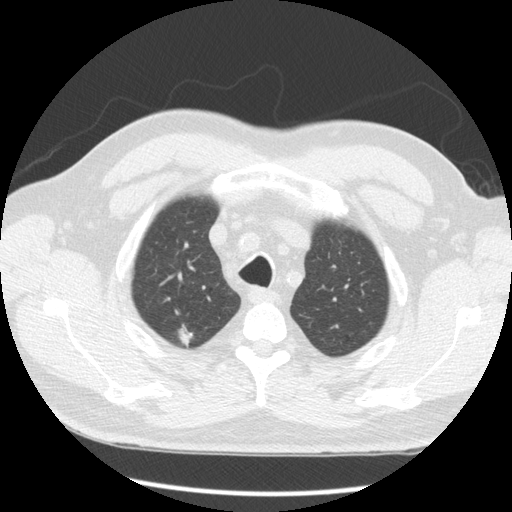
Axial chest CT slice 143 of 163 (counted from the lowest slice); tube voltage 120 kVp, convolution kernel STANDARD; slices 2.50 mm thick, image width 360 mm.
Pulmonary nodule outlined by all four readers; box left=176, top=325, right=193, bottom=348 (the union of the readers' outlines on this slice); the four outlines give a longest diameter on this slice between 12.0 and 15.8 mm. The readers' ratings, as ranges where they differ, for the whole nodule: texture from 4/5 to 5/5 (solid) across the four readers; margin from 2/5 to 4/5 across the four readers; sphericity from 3/5 (ovoid) to 4/5 across the four readers; calcification absent from all four readers; internal structure soft tissue, all four readers agreeing; subtlety from 4/5 to 5/5 across the four readers; malignancy likelihood from 3/5 to 4/5 across the four readers. Scale key (1–5): texture non-solid→solid, margin indistinct→circumscribed, sphericity linear→round, subtlety extremely subtle→obvious, malignancy likelihood highly unlikely→highly suspicious of cancer. Box edges are in pixels from the top-left corner of the image.